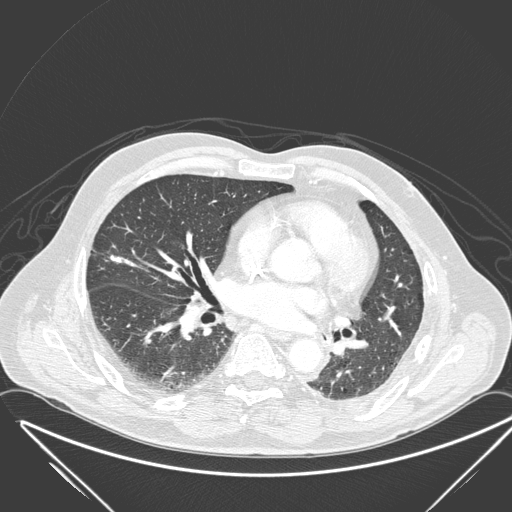
Axial chest CT slice 108 of 280 (counted from the lowest slice); tube voltage 120 kVp, convolution kernel D; slices 1.00 mm thick, image width 425 mm.
Pulmonary nodule outlined by all four readers; box left=108, top=254, right=134, bottom=266 (the union of the readers' outlines on this slice); longest diameter on this slice 14.2 mm on average over the four outlines (9.3–20.5 mm). The readers' prevailing ratings and who disagreed, for the whole nodule: texture 5/5 (solid), all four readers agreeing; margin split among the readers: 4/5 (two), 5/5 (circumscribed) (two); sphericity split among the readers: 3/5 (ovoid) (two), 5/5 (round) (two); calcification split among the readers: absent (two), solid calcification (two); internal structure soft tissue, all four readers agreeing; subtlety 5/5, all four readers agreeing; malignancy likelihood split among the readers: 1/5 (two), 5/5 (two). Scale key (1–5): texture non-solid→solid, margin indistinct→circumscribed, sphericity linear→round, subtlety extremely subtle→obvious, malignancy likelihood highly unlikely→highly suspicious of cancer. Box edges are in pixels from the top-left corner of the image.